Axial slice 147 of 253 of a chest CT (slice 1 is the lowest), reconstructed with the STANDARD kernel at 120 kVp; 1.25 mm slice thickness and 380 mm image width.
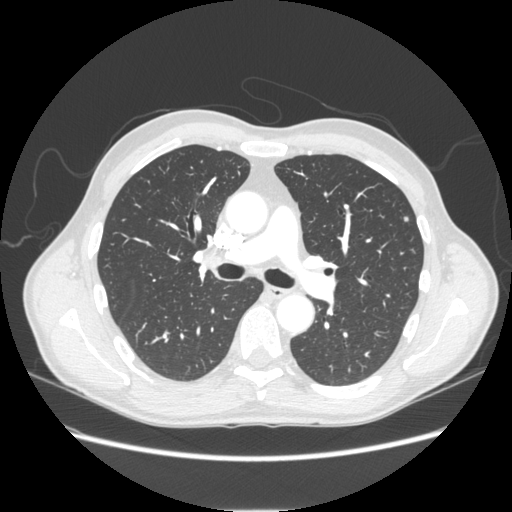
Pulmonary nodule outlined by all four readers; box left=403, top=215, right=410, bottom=223 (the union of the readers' outlines on this slice); longest diameter on this slice 5.5 mm on average over the four outlines (4.7–6.1 mm). Ratings, by the readers' most common answer with dissent counted, for the whole nodule: texture 5/5 (solid), all four readers agreeing; margin split among the readers: 4/5 (two), 5/5 (circumscribed) (two); sphericity 5/5 (round) by two of four readers; the rest gave 2/5 (one), 4/5 (one); calcification absent, all four readers agreeing; internal structure soft tissue from all four readers; subtlety 3/5 by three of four readers; the rest gave 2/5 (one); malignancy likelihood split among the readers: 2/5 (two), 3/5 (two). Scale key (1–5): texture non-solid→solid, margin indistinct→circumscribed, sphericity linear→round, subtlety extremely subtle→obvious, malignancy likelihood highly unlikely→highly suspicious of cancer. Box edges are in pixels from the top-left corner of the image.